One axial slice (152 of 308, counting up from the lowest) of a chest CT acquired at 120 kVp with the B45f kernel; the image is 360 mm wide and the slice is 1.00 mm thick.
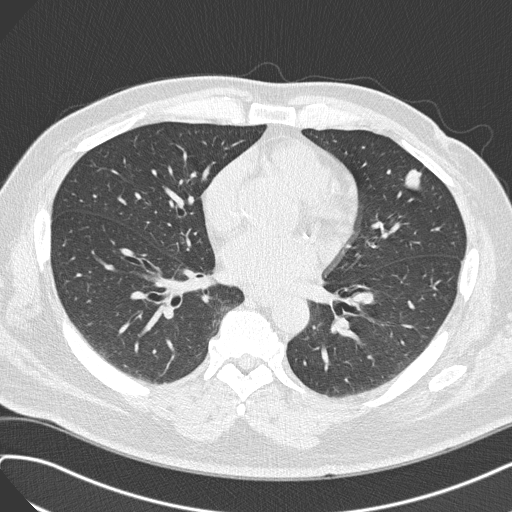
Pulmonary nodule at left=404, top=169, right=422, bottom=191 (box = the union of the readers' outlines on this slice), outlined by all four readers; median longest diameter on this slice 15.9 mm (readers' outlines 14.6–16.0 mm). Median ratings and the readers' spread, for the whole nodule: texture 5/5 (solid) from all four readers; margin 4.5/5 at the median of four readers, spread 4/5 to 5/5 (circumscribed); sphericity 4/5 at the median of four readers, spread 3/5 (ovoid) to 5/5 (round); calcification absent from all four readers; internal structure soft tissue from all four readers; subtlety 5/5 from all four readers; malignancy likelihood 3.5/5 at the median of four readers, spread 3–5. Scale key (1–5): texture non-solid→solid, margin indistinct→circumscribed, sphericity linear→round, subtlety extremely subtle→obvious, malignancy likelihood highly unlikely→highly suspicious of cancer. Box edges are in pixels from the top-left corner of the image.